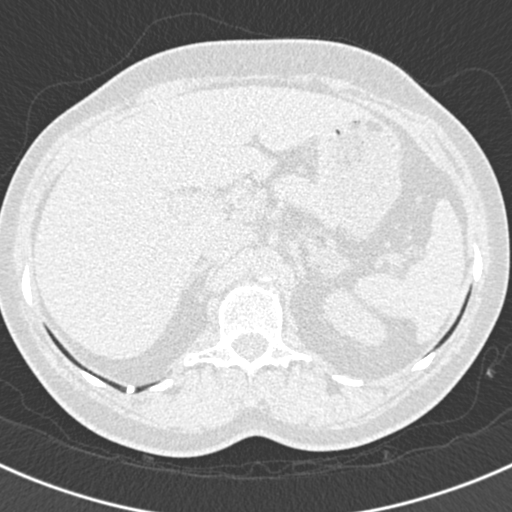
This is axial slice 20 of 193 (slice 1 is the lowest) of a chest CT; the image is 310 mm wide and the slice is 2.00 mm thick. Pulmonary nodule outlined by one of the four readers; box left=127, top=387, right=134, bottom=393 (that reader's outline on this slice); longest diameter on this slice 5.6 mm. That reader's ratings, for the whole nodule: texture 5/5 (solid); margin 5/5 (circumscribed); sphericity 5/5 (round); calcification solid calcification; internal structure soft tissue; subtlety 5/5; malignancy likelihood 1/5. Scale key (1–5): texture non-solid→solid, margin indistinct→circumscribed, sphericity linear→round, subtlety extremely subtle→obvious, malignancy likelihood highly unlikely→highly suspicious of cancer. Box edges are in pixels from the top-left corner of the image.
Acquired at 120 kVp and reconstructed with the B30f kernel.